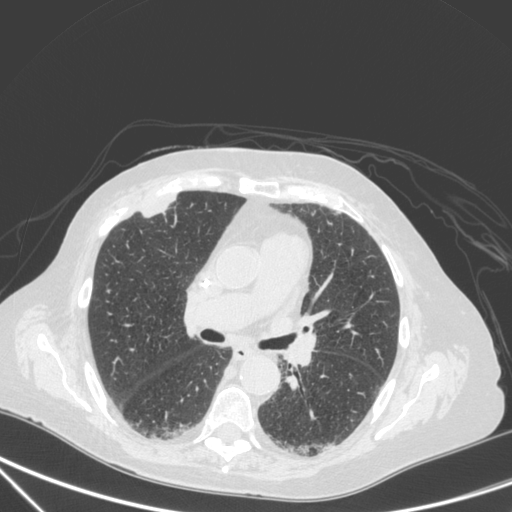
Axial chest CT slice 187 of 350 (counted from the lowest slice); 1.50 mm thick, image width 371 mm. Pulmonary nodule, outlined by one of the four readers. Box on this slice left=142, top=198, right=176, bottom=217, that reader's outline on this slice; longest diameter on this slice 27.2 mm. That reader's ratings, for the whole nodule: texture 5/5 (solid); margin 4/5; sphericity 2/5; calcification absent; internal structure soft tissue; subtlety 5/5; malignancy likelihood 4/5. Scale key (1–5): texture non-solid→solid, margin indistinct→circumscribed, sphericity linear→round, subtlety extremely subtle→obvious, malignancy likelihood highly unlikely→highly suspicious of cancer. Box edges are in pixels from the top-left corner of the image.
Acquired at 120 kVp and reconstructed with the C kernel.